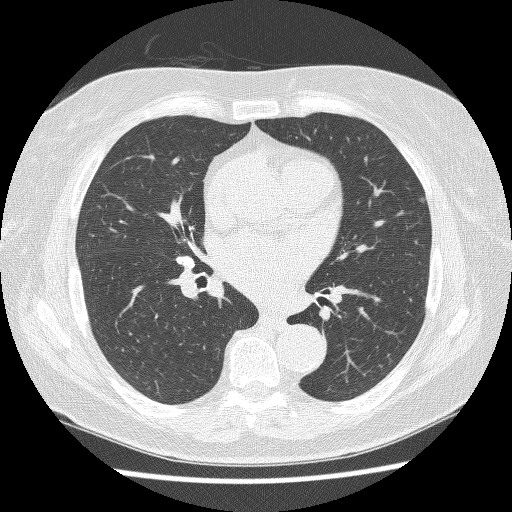
Axial slice 131 of 229 of a chest CT (slice 1 is the lowest), reconstructed with the BONE kernel at 120 kVp; 1.25 mm slice thickness and 335 mm image width.
Pulmonary nodule outlined by all four readers; box left=417, top=196, right=426, bottom=205 (the union of the readers' outlines on this slice); longest diameter on this slice 4.7–6.7 mm across the four outlines. The readers' ratings, as ranges where they differ, for the whole nodule: texture from 1/5 (non-solid) to 2/5 across the four readers; margin from 2/5 to 4/5 across the four readers; sphericity 4/5, all four readers agreeing; calcification absent from all four readers; internal structure soft tissue, all four readers agreeing; subtlety rated between 1 and 3 out of 5 by the four readers; malignancy likelihood rated between 3 and 4 out of 5 by the four readers. Scale key (1–5): texture non-solid→solid, margin indistinct→circumscribed, sphericity linear→round, subtlety extremely subtle→obvious, malignancy likelihood highly unlikely→highly suspicious of cancer. Box edges are in pixels from the top-left corner of the image.